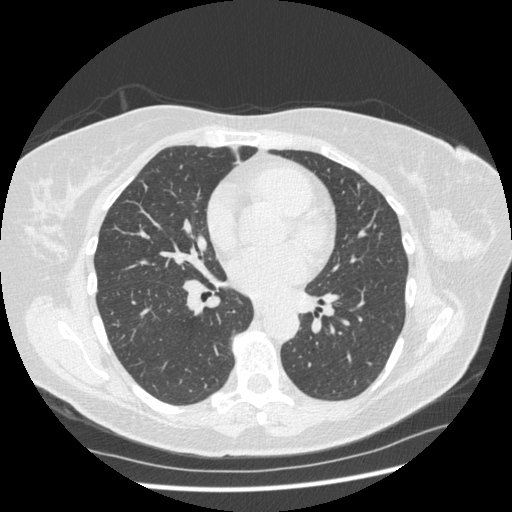
One axial slice (212 of 436, counting up from the lowest) of a chest CT acquired at 120 kVp with the STANDARD kernel; the image is 360 mm wide and the slice is 1.25 mm thick.
Pulmonary nodule outlined by two of the four readers, one of them on this slice; box left=143, top=183, right=148, bottom=191 (the one reader's outline on this slice); longest diameter on this slice 6.3 mm. Ratings, by the readers' most common answer with dissent counted, for the whole nodule: texture 5/5 (solid), both readers agreeing; margin split among the readers: 3/5 (one), 4/5 (one); sphericity split among the readers: 3/5 (ovoid) (one), 4/5 (one); calcification absent from both readers; internal structure soft tissue, both readers agreeing; subtlety split among the readers: 3/5 (one), 4/5 (one); malignancy likelihood split among the readers: 2/5 (one), 4/5 (one). Scale key (1–5): texture non-solid→solid, margin indistinct→circumscribed, sphericity linear→round, subtlety extremely subtle→obvious, malignancy likelihood highly unlikely→highly suspicious of cancer. Box edges are in pixels from the top-left corner of the image.